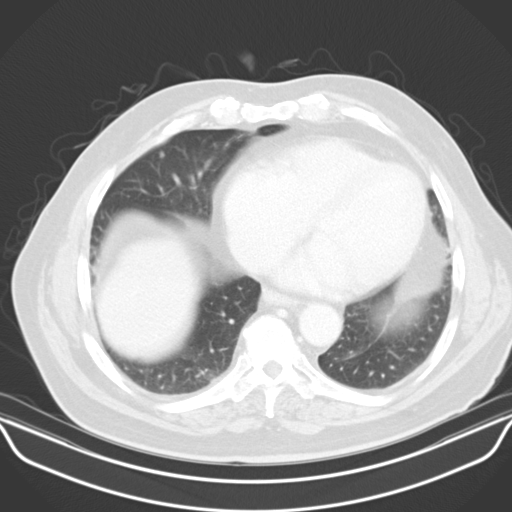
Axial chest CT slice 29 of 65 (counted from the lowest slice); 5.00 mm thick, image width 396 mm. Pulmonary nodule at left=159, top=151, right=166, bottom=158 (box = the union of the readers' outlines on this slice), outlined by three of the four readers; median longest diameter on this slice 5.9 mm (readers' outlines 5.9–6.0 mm). Median ratings and the readers' spread, for the whole nodule: texture 5/5 (solid) at the median of three readers, spread 3/5 (part-solid) to 5/5 (solid); median margin 4/5 (readers ranged 3/5 to 4/5); median sphericity 3/5 (ovoid) (readers ranged 3/5 (ovoid) to 5/5 (round)); calcification absent, all three readers agreeing; internal structure soft tissue from all three readers; median subtlety 2/5 (readers ranged 2–5); median malignancy likelihood 3/5 (readers ranged 2–3). Scale key (1–5): texture non-solid→solid, margin indistinct→circumscribed, sphericity linear→round, subtlety extremely subtle→obvious, malignancy likelihood highly unlikely→highly suspicious of cancer. Box edges are in pixels from the top-left corner of the image.
Scan settings: 130 kVp, B30s reconstruction kernel.